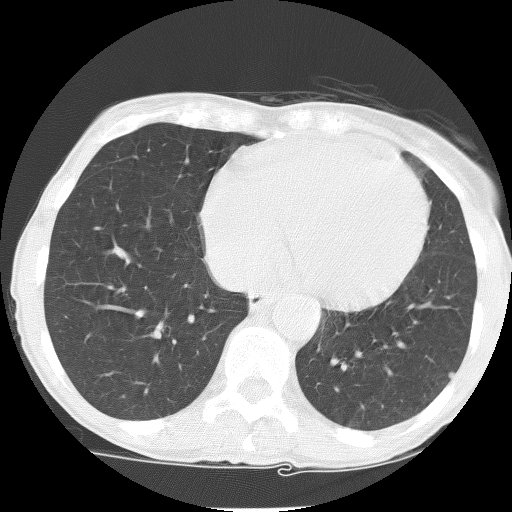
One axial slice (49 of 127, counting up from the lowest) of a chest CT acquired at 140 kVp with the BONE kernel; the image is 268 mm wide and the slice is 2.50 mm thick.
Pulmonary nodule at left=448, top=372, right=453, bottom=379 (box = that reader's outline on this slice), outlined by one of the four readers; longest diameter on this slice 4.0 mm. That reader's ratings, for the whole nodule: texture 5/5 (solid); margin 4/5; sphericity 5/5 (round); calcification absent; internal structure soft tissue; subtlety 3/5; malignancy likelihood 2/5. Scale key (1–5): texture non-solid→solid, margin indistinct→circumscribed, sphericity linear→round, subtlety extremely subtle→obvious, malignancy likelihood highly unlikely→highly suspicious of cancer. Box edges are in pixels from the top-left corner of the image.